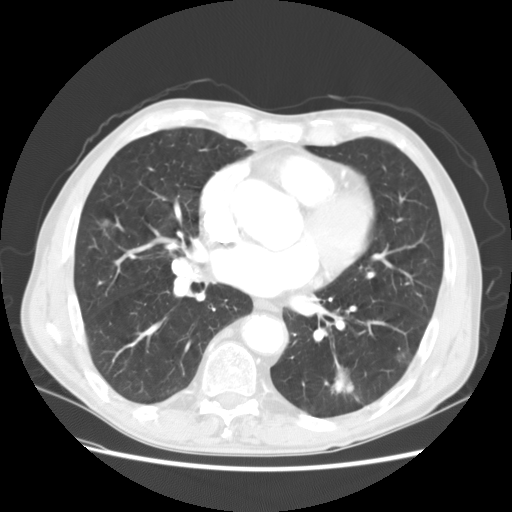
Chest CT, axial plane, 120 kVp, kernel STANDARD. Slice 72/147 from the bottom of the scan; thickness 2.50 mm; image width 360 mm.
Two pulmonary nodules are outlined on this slice; from the image's left to its right: (1) Pulmonary nodule at left=103, top=218, right=110, bottom=226 (box = the union of the readers' outlines on this slice), outlined by all four readers, three of them on this slice; median longest diameter on this slice 5.7 mm (readers' outlines 2.5–6.0 mm). Ratings, median across the readers with their spread, for the whole nodule: median texture 5/5 (solid) (readers ranged 4/5 to 5/5 (solid)); margin 4/5 at the median of four readers, spread 4/5 to 5/5 (circumscribed); sphericity 4/5 at the median of four readers, spread 4/5 to 5/5 (round); calcification absent, all four readers agreeing; internal structure soft tissue, all four readers agreeing; median subtlety 4/5 (readers ranged 3–5); malignancy likelihood 3/5 at the median of four readers, spread 2–4. (2) Pulmonary nodule outlined by all four readers; box left=331, top=356, right=354, bottom=397 (the union of the readers' outlines on this slice); median longest diameter on this slice 22.6 mm (readers' outlines 18.9–28.6 mm). Median ratings and the readers' spread, for the whole nodule: median texture 5/5 (solid) (readers ranged 3/5 (part-solid) to 5/5 (solid)); margin 4/5 at the median of four readers, spread 2/5 to 5/5 (circumscribed); median sphericity 4.5/5 (readers ranged 3/5 (ovoid) to 5/5 (round)); calcification absent from all four readers; internal structure soft tissue from all four readers; subtlety 5/5, all four readers agreeing; median malignancy likelihood 4/5 (readers ranged 3–5). Scale key (1–5): texture non-solid→solid, margin indistinct→circumscribed, sphericity linear→round, subtlety extremely subtle→obvious, malignancy likelihood highly unlikely→highly suspicious of cancer. Box edges are in pixels from the top-left corner of the image.